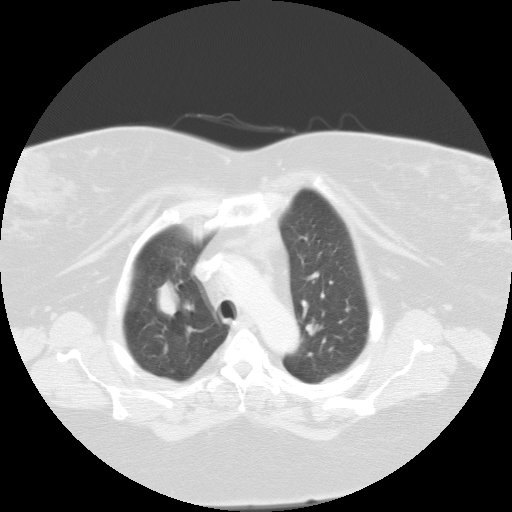
Chest CT, axial plane, 135 kVp, kernel FC01. Slice 82/102 from the bottom of the scan; thickness 3.00 mm; image width 414 mm.
Pulmonary nodule outlined by all four readers; box left=157, top=281, right=180, bottom=317 (the union of the readers' outlines on this slice); longest diameter on this slice 25.5–29.5 mm across the four outlines. The readers' ratings, as ranges where they differ, for the whole nodule: texture 5/5 (solid) from all four readers; margin 5/5 (circumscribed) from all four readers; sphericity from 4/5 to 5/5 (round) across the four readers; calcification absent from all four readers; internal structure soft tissue, all four readers agreeing; subtlety 5/5, all four readers agreeing; malignancy likelihood from 2/5 to 5/5 across the four readers. Scale key (1–5): texture non-solid→solid, margin indistinct→circumscribed, sphericity linear→round, subtlety extremely subtle→obvious, malignancy likelihood highly unlikely→highly suspicious of cancer. Box edges are in pixels from the top-left corner of the image.